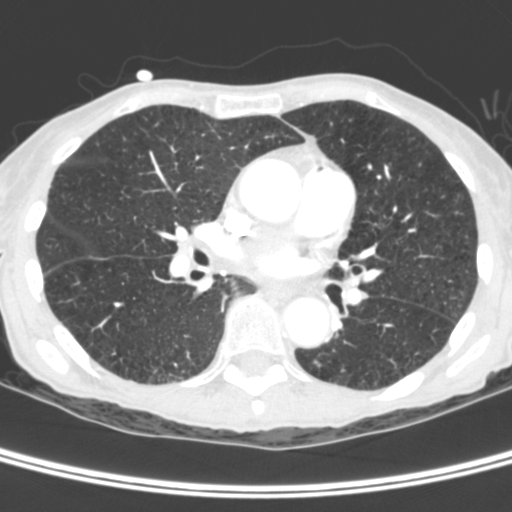
Axial chest CT slice 198 of 400 (counted from the lowest slice); 1.50 mm thick, image width 270 mm. Pulmonary nodule outlined by three of the four readers, one of them on this slice; box left=314, top=361, right=320, bottom=367 (the one reader's outline on this slice); longest diameter on this slice 4.5 mm. Median ratings and the readers' spread, for the whole nodule: texture 5/5 (solid) from all three readers; median margin 4/5 (readers ranged 3/5 to 4/5); median sphericity 3/5 (ovoid) (readers ranged 2/5 to 3/5 (ovoid)); calcification absent from all three readers; internal structure soft tissue, all three readers agreeing; subtlety 3/5 at the median of three readers, spread 3–5; malignancy likelihood 2/5 at the median of three readers, spread 1–4. Scale key (1–5): texture non-solid→solid, margin indistinct→circumscribed, sphericity linear→round, subtlety extremely subtle→obvious, malignancy likelihood highly unlikely→highly suspicious of cancer. Box edges are in pixels from the top-left corner of the image.
Scan settings: 120 kVp, C reconstruction kernel.